Axial slice 464 of 501 of a chest CT (slice 1 is the lowest), reconstructed with the STANDARD kernel at 140 kVp; 1.25 mm slice thickness and 360 mm image width.
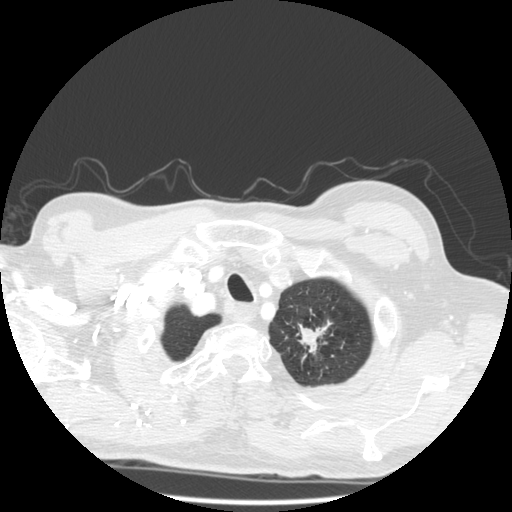
Pulmonary nodule at left=298, top=319, right=333, bottom=355 (box = the union of the readers' outlines on this slice), outlined by three of the four readers; longest diameter on this slice 17.3–28.3 mm across the three outlines. The readers' ratings, as ranges where they differ, for the whole nodule: texture from 4/5 to 5/5 (solid) across the three readers; margin from 1/5 (indistinct) to 5/5 (circumscribed) across the three readers; sphericity from 2/5 to 5/5 (round) across the three readers; calcification absent from all three readers; internal structure soft tissue, all three readers agreeing; subtlety 5/5 from all three readers; malignancy likelihood 4–5/5 (the readers disagree). Scale key (1–5): texture non-solid→solid, margin indistinct→circumscribed, sphericity linear→round, subtlety extremely subtle→obvious, malignancy likelihood highly unlikely→highly suspicious of cancer. Box edges are in pixels from the top-left corner of the image.